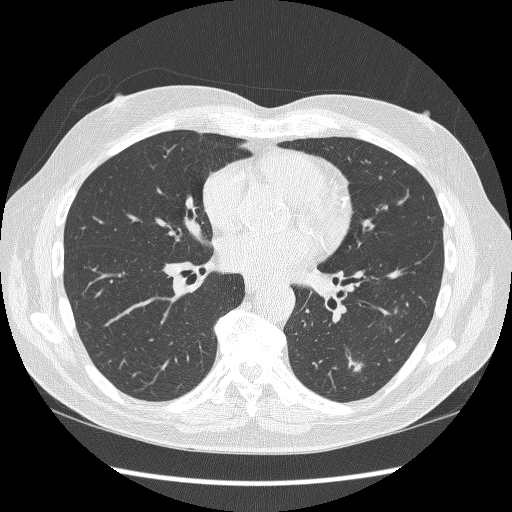
Chest CT, axial plane, 120 kVp, kernel BONE. Slice 162/298 from the bottom of the scan; thickness 1.25 mm; image width 368 mm.
Pulmonary nodule at left=353, top=362, right=365, bottom=373 (box = the union of the readers' outlines on this slice), outlined by three of the four readers; longest diameter on this slice 8.7 mm on average over the three outlines (7.6–9.4 mm). Ratings, by the readers' most common answer with dissent counted, for the whole nodule: texture split among the readers: 3/5 (part-solid) (one), 4/5 (one), 5/5 (solid) (one); margin split among the readers: 2/5 (one), 3/5 (one), 4/5 (one); sphericity 3/5 (ovoid) by two of three readers; the rest gave 2/5 (one); calcification absent from all three readers; internal structure soft tissue from all three readers; most readers (two of three) put subtlety at 4/5, others 3/5 (one); most readers (two of three) put malignancy likelihood at 4/5, others 2/5 (one). Scale key (1–5): texture non-solid→solid, margin indistinct→circumscribed, sphericity linear→round, subtlety extremely subtle→obvious, malignancy likelihood highly unlikely→highly suspicious of cancer. Box edges are in pixels from the top-left corner of the image.